Axial slice 67 of 102 of a chest CT (slice 1 is the lowest), reconstructed with the FC01 kernel at 135 kVp; 3.00 mm slice thickness and 414 mm image width.
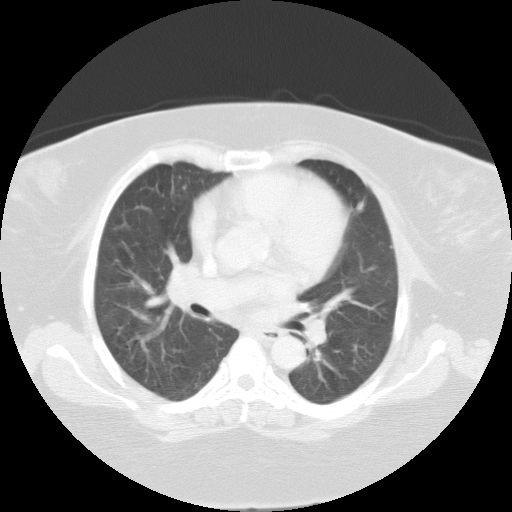
Pulmonary nodule outlined by three of the four readers; box left=356, top=200, right=365, bottom=213 (the union of the readers' outlines on this slice); median longest diameter on this slice 9.8 mm (readers' outlines 8.3–11.6 mm). Median ratings and the readers' spread, for the whole nodule: texture 5/5 (solid) at the median of three readers, spread 4/5 to 5/5 (solid); margin 4/5 at the median of three readers, spread 3/5 to 4/5; sphericity 3/5 (ovoid) at the median of three readers, spread 3/5 (ovoid) to 4/5; calcification absent from all three readers; internal structure soft tissue, all three readers agreeing; subtlety 3/5 at the median of three readers, spread 3–4; malignancy likelihood 3/5, all three readers agreeing. Scale key (1–5): texture non-solid→solid, margin indistinct→circumscribed, sphericity linear→round, subtlety extremely subtle→obvious, malignancy likelihood highly unlikely→highly suspicious of cancer. Box edges are in pixels from the top-left corner of the image.